Axial chest CT slice 218 of 238 (counted from the lowest slice); tube voltage 120 kVp, convolution kernel BONE; slices 1.25 mm thick, image width 360 mm.
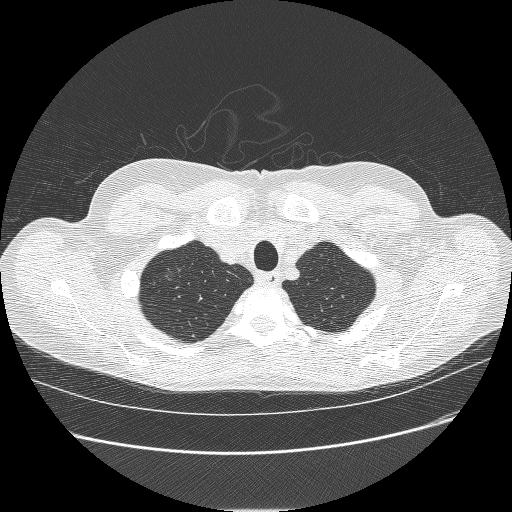
Pulmonary nodule, outlined by two of the four readers. Box on this slice left=160, top=273, right=175, bottom=281, the union of the readers' outlines on this slice; longest diameter on this slice 8.6 mm on average over the two outlines (6.3–10.9 mm). The readers' prevailing ratings and who disagreed, for the whole nodule: texture 1/5 (non-solid) from both readers; margin 1/5 (indistinct), both readers agreeing; sphericity 4/5 from both readers; calcification absent, both readers agreeing; internal structure soft tissue, both readers agreeing; subtlety 1/5, both readers agreeing; malignancy likelihood 3/5 from both readers. Scale key (1–5): texture non-solid→solid, margin indistinct→circumscribed, sphericity linear→round, subtlety extremely subtle→obvious, malignancy likelihood highly unlikely→highly suspicious of cancer. Box edges are in pixels from the top-left corner of the image.